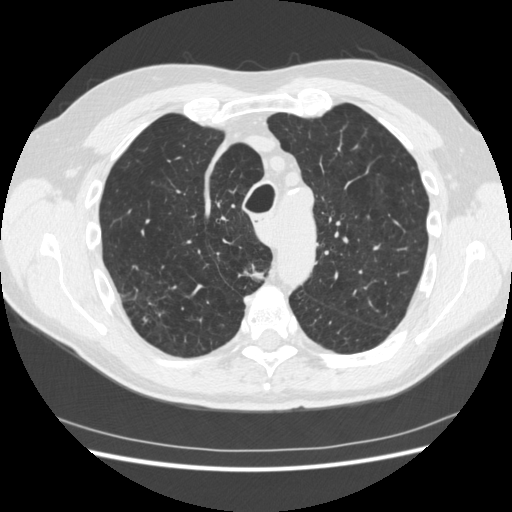
Axial slice 336 of 481 of a chest CT (slice 1 is the lowest), reconstructed with the STANDARD kernel at 120 kVp; 1.25 mm slice thickness and 360 mm image width.
Pulmonary nodule at left=244, top=265, right=266, bottom=282 (box = the union of the readers' outlines on this slice), outlined by three of the four readers; median longest diameter on this slice 11.8 mm (readers' outlines 9.4–16.0 mm). Ratings, median across the readers with their spread, for the whole nodule: texture 5/5 (solid) from all three readers; margin 4/5 at the median of three readers, spread 1/5 (indistinct) to 4/5; median sphericity 3/5 (ovoid) (readers ranged 2/5 to 3/5 (ovoid)); calcification absent from all three readers; internal structure soft tissue, all three readers agreeing; subtlety 5/5 at the median of three readers, spread 4–5; median malignancy likelihood 5/5 (readers ranged 3–5). Scale key (1–5): texture non-solid→solid, margin indistinct→circumscribed, sphericity linear→round, subtlety extremely subtle→obvious, malignancy likelihood highly unlikely→highly suspicious of cancer. Box edges are in pixels from the top-left corner of the image.